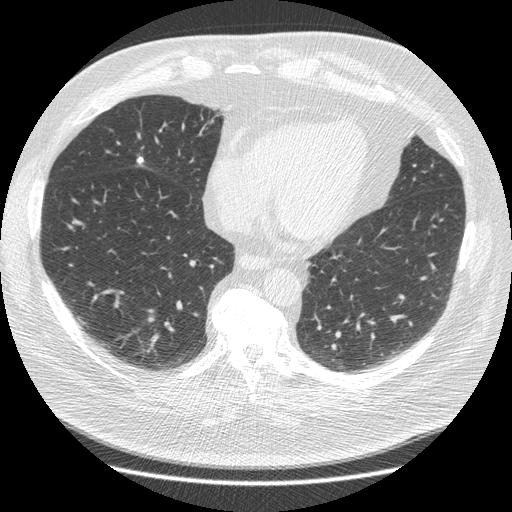
Chest CT, axial plane, 120 kVp, kernel STANDARD. Slice 140/426 from the bottom of the scan; thickness 1.25 mm; image width 380 mm.
Pulmonary nodule at left=136, top=156, right=144, bottom=164 (box = the union of the readers' outlines on this slice), outlined by all four readers; the four outlines give a longest diameter on this slice between 5.8 and 6.3 mm. Ratings across the readers, for the whole nodule: texture 5/5 (solid), all four readers agreeing; margin 5/5 (circumscribed) from all four readers; sphericity from 4/5 to 5/5 (round) across the four readers; calcification solid calcification, all four readers agreeing; internal structure soft tissue from all four readers; subtlety 5/5, all four readers agreeing; malignancy likelihood 1/5, all four readers agreeing. Scale key (1–5): texture non-solid→solid, margin indistinct→circumscribed, sphericity linear→round, subtlety extremely subtle→obvious, malignancy likelihood highly unlikely→highly suspicious of cancer. Box edges are in pixels from the top-left corner of the image.